Axial slice 332 of 481 of a chest CT (slice 1 is the lowest), reconstructed with the STANDARD kernel at 120 kVp; 1.25 mm slice thickness and 360 mm image width.
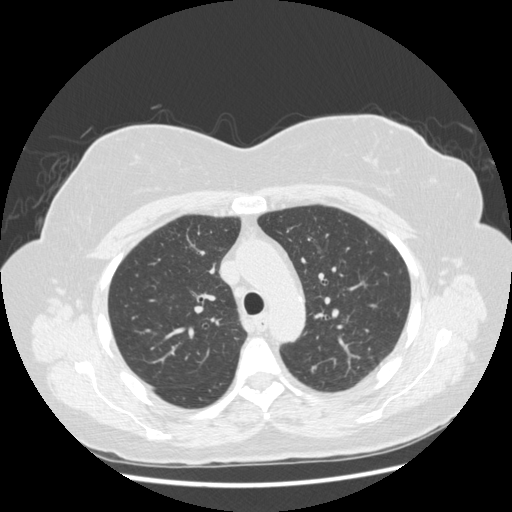
Pulmonary nodule, outlined by one of the four readers. Box on this slice left=312, top=366, right=317, bottom=370, that reader's outline on this slice; longest diameter on this slice 4.1 mm. Ratings by that reader, for the whole nodule: texture 4/5; margin 4/5; sphericity 4/5; calcification absent; internal structure soft tissue; subtlety 5/5; malignancy likelihood 3/5. Scale key (1–5): texture non-solid→solid, margin indistinct→circumscribed, sphericity linear→round, subtlety extremely subtle→obvious, malignancy likelihood highly unlikely→highly suspicious of cancer. Box edges are in pixels from the top-left corner of the image.